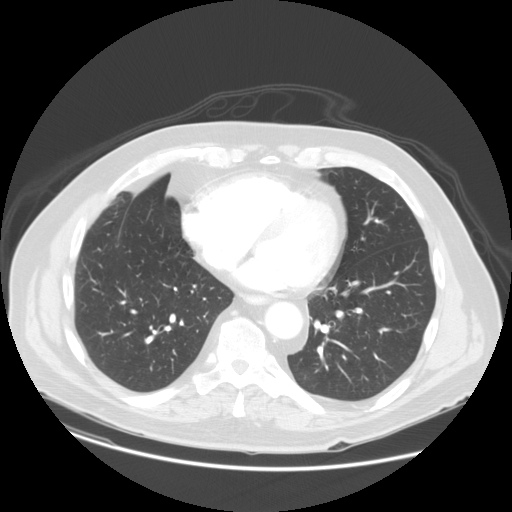
One axial slice (45 of 140, counting up from the lowest) of a chest CT acquired at 120 kVp with the STANDARD kernel; the image is 420 mm wide and the slice is 2.50 mm thick.
No nodule 3 mm or larger was outlined here by any reader.